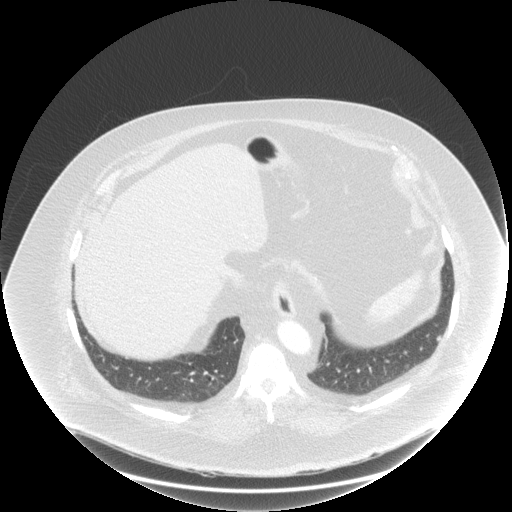
Axial chest CT slice 43 of 143 (counted from the lowest slice); 2.50 mm thick, image width 500 mm. Pulmonary nodule outlined by two of the four readers; box left=436, top=335, right=442, bottom=342 (the union of the readers' outlines on this slice); longest diameter on this slice 7.1 mm on average over the two outlines (6.6–7.6 mm). Ratings, by the readers' most common answer with dissent counted, for the whole nodule: texture 5/5 (solid) from both readers; margin 3/5 from both readers; sphericity split among the readers: 3/5 (ovoid) (one), 4/5 (one); calcification absent, both readers agreeing; internal structure soft tissue from both readers; subtlety split among the readers: 1/5 (one), 2/5 (one); malignancy likelihood split among the readers: 2/5 (one), 3/5 (one). Scale key (1–5): texture non-solid→solid, margin indistinct→circumscribed, sphericity linear→round, subtlety extremely subtle→obvious, malignancy likelihood highly unlikely→highly suspicious of cancer. Box edges are in pixels from the top-left corner of the image.
Acquired at 120 kVp and reconstructed with the STANDARD kernel.